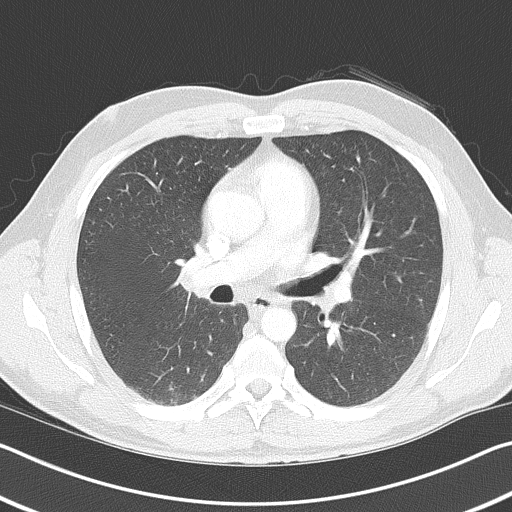
Chest CT, axial plane, 120 kVp, kernel B70f. Slice 247/368 from the bottom of the scan; thickness 2.00 mm; image width 338 mm.
No nodule 3 mm or larger was outlined here by any reader.